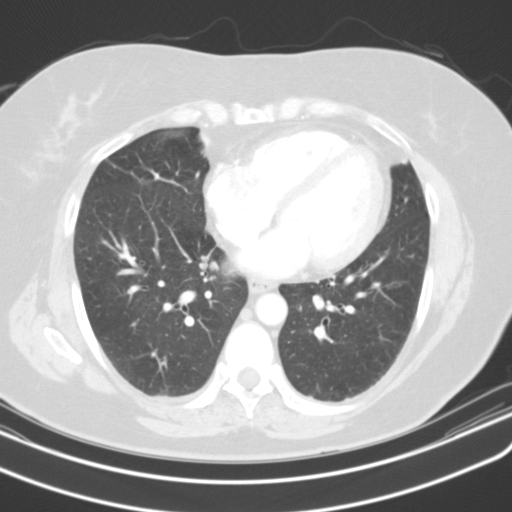
Chest CT, axial plane, 130 kVp, kernel B31s. Slice 65/122 from the bottom of the scan; thickness 3.00 mm; image width 342 mm.
Pulmonary nodule, outlined by two of the four readers. Box on this slice left=203, top=260, right=218, bottom=270, the union of the readers' outlines on this slice; median longest diameter on this slice 8.5 mm (readers' outlines 8.4–8.6 mm). Ratings, median across the readers with their spread, for the whole nodule: texture 4.5/5 at the median of two readers, spread 4/5 to 5/5 (solid); margin 2.5/5 at the median of two readers, spread 1/5 (indistinct) to 4/5; median sphericity 3/5 (ovoid) (readers ranged 2/5 to 4/5); calcification absent from both readers; internal structure soft tissue from both readers; subtlety 3/5 at the median of two readers, spread 2–4; malignancy likelihood 3.5/5 at the median of two readers, spread 2–5. Scale key (1–5): texture non-solid→solid, margin indistinct→circumscribed, sphericity linear→round, subtlety extremely subtle→obvious, malignancy likelihood highly unlikely→highly suspicious of cancer. Box edges are in pixels from the top-left corner of the image.